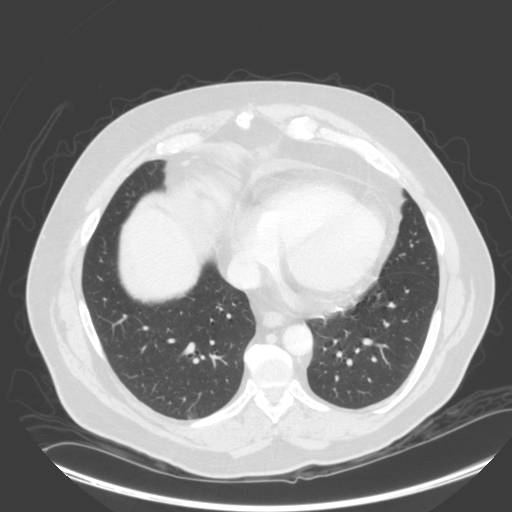
This is axial slice 112 of 305 (slice 1 is the lowest) of a chest CT; the image is 427 mm wide and the slice is 2.00 mm thick. Pulmonary nodule at left=187, top=415, right=191, bottom=419 (box = the union of the readers' outlines on this slice), outlined by three of the four readers; longest diameter on this slice 3.8 mm on average over the three outlines (3.0–4.2 mm). The readers' prevailing ratings and who disagreed, for the whole nodule: texture 5/5 (solid) from all three readers; margin 5/5 (circumscribed) by two of three readers; the rest gave 4/5 (one); sphericity 4/5, all three readers agreeing; calcification absent, all three readers agreeing; internal structure soft tissue, all three readers agreeing; most readers (two of three) put subtlety at 5/5, others 4/5 (one); malignancy likelihood 3/5 by two of three readers; the rest gave 2/5 (one). Scale key (1–5): texture non-solid→solid, margin indistinct→circumscribed, sphericity linear→round, subtlety extremely subtle→obvious, malignancy likelihood highly unlikely→highly suspicious of cancer. Box edges are in pixels from the top-left corner of the image.
Tube voltage 140 kVp; convolution kernel B.